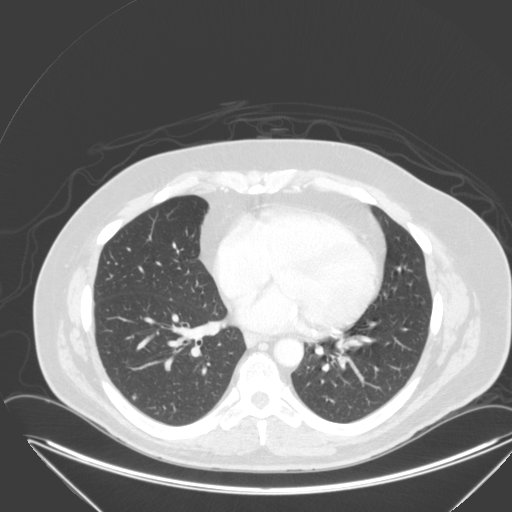
Axial chest CT slice 132 of 315 (counted from the lowest slice); tube voltage 120 kVp, convolution kernel B; slices 2.00 mm thick, image width 425 mm.
Pulmonary nodule outlined by all four readers; box left=131, top=395, right=136, bottom=400 (the union of the readers' outlines on this slice); median longest diameter on this slice 4.7 mm (readers' outlines 4.5–5.3 mm). Median ratings and the readers' spread, for the whole nodule: texture 5/5 (solid) at the median of four readers, spread 4/5 to 5/5 (solid); median margin 5/5 (circumscribed) (readers ranged 4/5 to 5/5 (circumscribed)); median sphericity 5/5 (round) (readers ranged 4/5 to 5/5 (round)); calcification absent, all four readers agreeing; internal structure soft tissue, all four readers agreeing; subtlety 3.5/5 at the median of four readers, spread 2–5; median malignancy likelihood 2.5/5 (readers ranged 2–3). Scale key (1–5): texture non-solid→solid, margin indistinct→circumscribed, sphericity linear→round, subtlety extremely subtle→obvious, malignancy likelihood highly unlikely→highly suspicious of cancer. Box edges are in pixels from the top-left corner of the image.